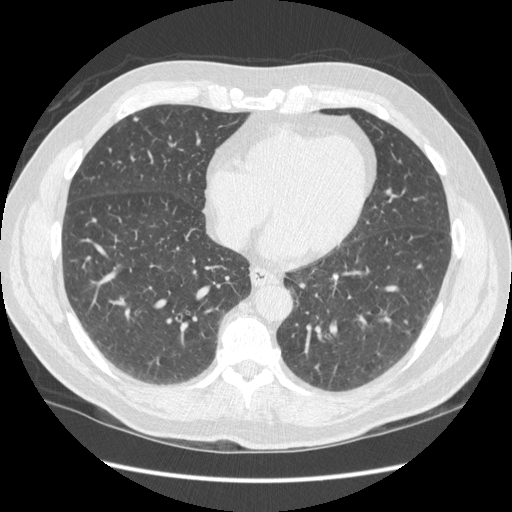
Axial chest CT slice 163 of 449 (counted from the lowest slice); 1.25 mm thick, image width 380 mm. Pulmonary nodule at left=134, top=117, right=138, bottom=121 (box = that reader's outline on this slice), outlined by one of the four readers; longest diameter on this slice 4.2 mm. Ratings by that reader, for the whole nodule: texture 5/5 (solid); margin 5/5 (circumscribed); sphericity 5/5 (round); calcification absent; internal structure soft tissue; subtlety 4/5; malignancy likelihood 3/5. Scale key (1–5): texture non-solid→solid, margin indistinct→circumscribed, sphericity linear→round, subtlety extremely subtle→obvious, malignancy likelihood highly unlikely→highly suspicious of cancer. Box edges are in pixels from the top-left corner of the image.
Tube voltage 120 kVp; convolution kernel STANDARD.